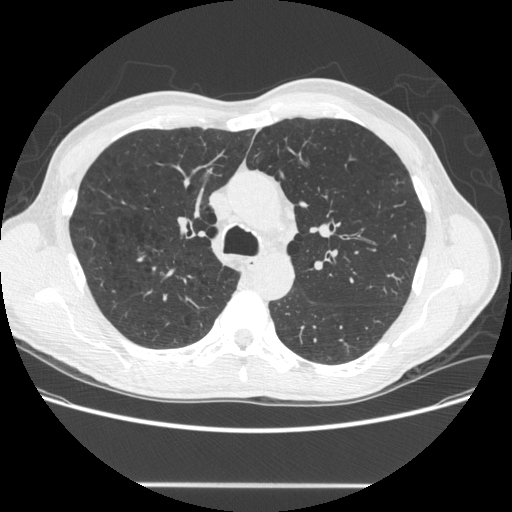
Axial slice 378 of 567 of a chest CT (slice 1 is the lowest), reconstructed with the STANDARD kernel at 120 kVp; 1.25 mm slice thickness and 380 mm image width.
None of the four readers outlined a nodule of 3 mm or more on this slice.